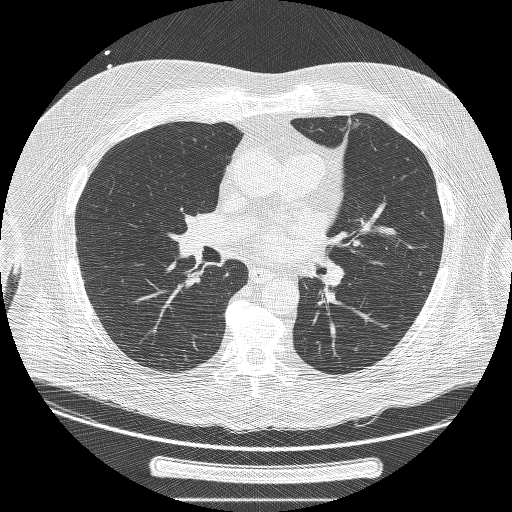
One axial slice (121 of 239, counting up from the lowest) of a chest CT acquired at 120 kVp with the BONE kernel; the image is 407 mm wide and the slice is 1.25 mm thick.
Pulmonary nodule at left=353, top=121, right=361, bottom=128 (box = the one reader's outline on this slice), outlined by two of the four readers, one of them on this slice; longest diameter on this slice 7.5 mm. The readers' prevailing ratings and who disagreed, for the whole nodule: texture split among the readers: 3/5 (part-solid) (one), 5/5 (solid) (one); margin split among the readers: 1/5 (indistinct) (one), 3/5 (one); sphericity split among the readers: 1/5 (linear) (one), 3/5 (ovoid) (one); calcification absent from both readers; internal structure soft tissue, both readers agreeing; subtlety 5/5, both readers agreeing; malignancy likelihood 5/5 from both readers. Scale key (1–5): texture non-solid→solid, margin indistinct→circumscribed, sphericity linear→round, subtlety extremely subtle→obvious, malignancy likelihood highly unlikely→highly suspicious of cancer. Box edges are in pixels from the top-left corner of the image.